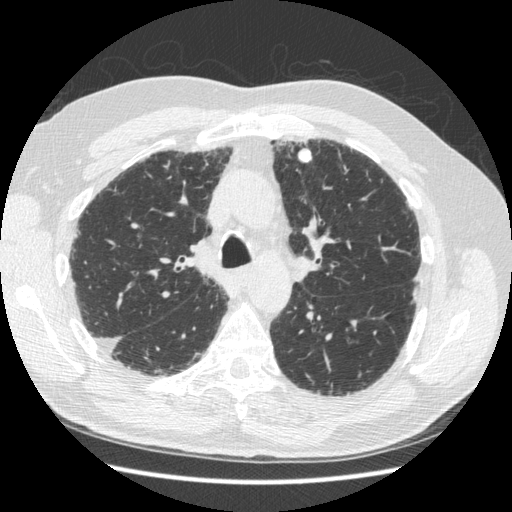
Chest CT, axial plane, 120 kVp, kernel STANDARD. Slice 340/497 from the bottom of the scan; thickness 1.25 mm; image width 360 mm.
Pulmonary nodule at left=297, top=148, right=313, bottom=164 (box = the union of the readers' outlines on this slice), outlined by all four readers; longest diameter on this slice 10.7–12.0 mm across the four outlines. The readers' ratings, as ranges where they differ, for the whole nodule: texture 5/5 (solid), all four readers agreeing; margin from 3/5 to 5/5 (circumscribed) across the four readers; sphericity from 2/5 to 5/5 (round) across the four readers; calcification solid calcification from all four readers; internal structure soft tissue, all four readers agreeing; subtlety 5/5 from all four readers; malignancy likelihood 1/5 from all four readers. Scale key (1–5): texture non-solid→solid, margin indistinct→circumscribed, sphericity linear→round, subtlety extremely subtle→obvious, malignancy likelihood highly unlikely→highly suspicious of cancer. Box edges are in pixels from the top-left corner of the image.